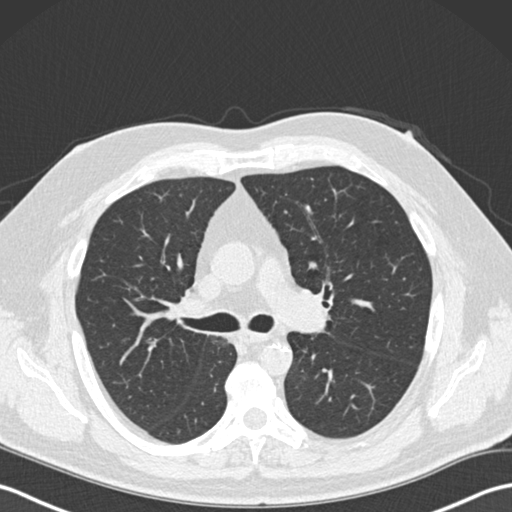
Chest CT, axial plane, 120 kVp, kernel B30f. Slice 121/191 from the bottom of the scan; thickness 2.00 mm; image width 350 mm.
None of the four readers outlined a nodule of 3 mm or more on this slice.